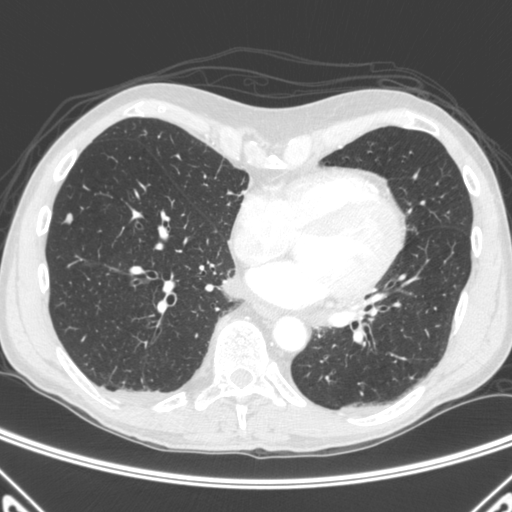
One axial slice (162 of 445, counting up from the lowest) of a chest CT acquired at 120 kVp with the C kernel; the image is 346 mm wide and the slice is 1.50 mm thick.
Pulmonary nodule, outlined by all four readers. Box on this slice left=64, top=213, right=73, bottom=225, the union of the readers' outlines on this slice; median longest diameter on this slice 8.1 mm (readers' outlines 6.8–8.4 mm). Ratings, median across the readers with their spread, for the whole nodule: median texture 5/5 (solid) (readers ranged 1/5 (non-solid) to 5/5 (solid)); margin 4.5/5 at the median of four readers, spread 4/5 to 5/5 (circumscribed); sphericity 4/5, all four readers agreeing; calcification absent from all four readers; internal structure soft tissue, all four readers agreeing; subtlety 5/5, all four readers agreeing; malignancy likelihood 3/5 at the median of four readers, spread 3–4. Scale key (1–5): texture non-solid→solid, margin indistinct→circumscribed, sphericity linear→round, subtlety extremely subtle→obvious, malignancy likelihood highly unlikely→highly suspicious of cancer. Box edges are in pixels from the top-left corner of the image.